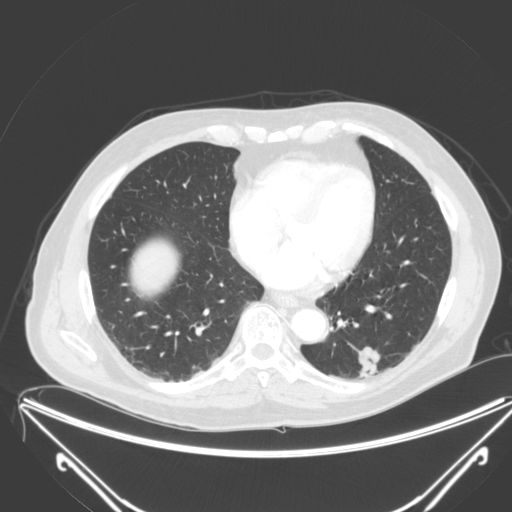
Axial chest CT slice 84 of 250 (counted from the lowest slice); 2.00 mm thick, image width 427 mm. Pulmonary nodule at left=358, top=346, right=382, bottom=377 (box = the union of the readers' outlines on this slice), outlined by all four readers; longest diameter on this slice 25.1–26.7 mm across the four outlines. The readers' ratings, as ranges where they differ, for the whole nodule: texture from 4/5 to 5/5 (solid) across the four readers; margin from 2/5 to 4/5 across the four readers; sphericity from 3/5 (ovoid) to 5/5 (round) across the four readers; calcification absent from all four readers; internal structure soft tissue, all four readers agreeing; subtlety 5/5 from all four readers; malignancy likelihood rated between 3 and 5 out of 5 by the four readers. Scale key (1–5): texture non-solid→solid, margin indistinct→circumscribed, sphericity linear→round, subtlety extremely subtle→obvious, malignancy likelihood highly unlikely→highly suspicious of cancer. Box edges are in pixels from the top-left corner of the image.
Scan settings: 120 kVp, B reconstruction kernel.